Chest CT, axial plane, 120 kVp, kernel STANDARD. Slice 345/557 from the bottom of the scan; thickness 1.25 mm; image width 360 mm.
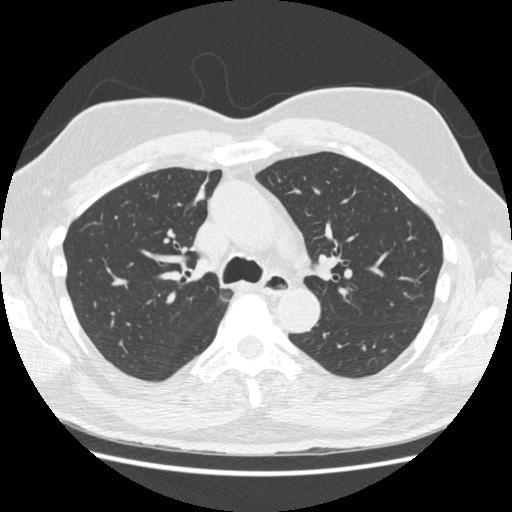
Pulmonary nodule, outlined by all four readers. Box on this slice left=195, top=184, right=206, bottom=201, the union of the readers' outlines on this slice; the four outlines give a longest diameter on this slice between 9.6 and 12.7 mm. Ratings across the readers, for the whole nodule: texture 5/5 (solid), all four readers agreeing; margin from 4/5 to 5/5 (circumscribed) across the four readers; sphericity 3/5 (ovoid), all four readers agreeing; calcification absent, all four readers agreeing; internal structure soft tissue from all four readers; subtlety rated between 3 and 5 out of 5 by the four readers; malignancy likelihood 1–4/5 (the readers disagree). Scale key (1–5): texture non-solid→solid, margin indistinct→circumscribed, sphericity linear→round, subtlety extremely subtle→obvious, malignancy likelihood highly unlikely→highly suspicious of cancer. Box edges are in pixels from the top-left corner of the image.